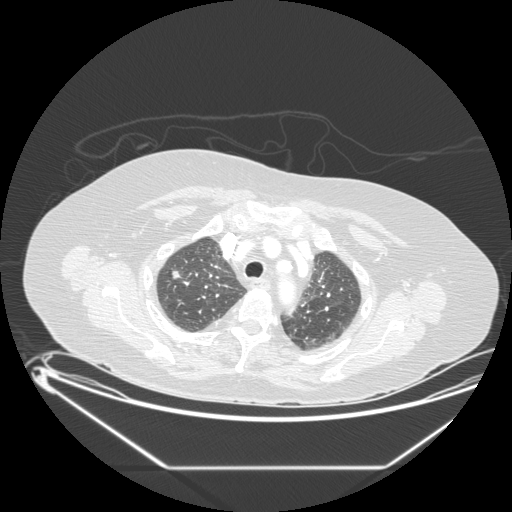
Chest CT, axial plane, 120 kVp, kernel STANDARD. Slice 164/197 from the bottom of the scan; thickness 1.25 mm; image width 440 mm.
Pulmonary nodule, outlined by all four readers. Box on this slice left=172, top=270, right=183, bottom=279, the union of the readers' outlines on this slice; median longest diameter on this slice 8.0 mm (readers' outlines 6.9–11.2 mm). Ratings, median across the readers with their spread, for the whole nodule: median texture 5/5 (solid) (readers ranged 3/5 (part-solid) to 5/5 (solid)); median margin 4.5/5 (readers ranged 2/5 to 5/5 (circumscribed)); median sphericity 4.5/5 (readers ranged 4/5 to 5/5 (round)); calcification absent, all four readers agreeing; internal structure: soft tissue (three), air (one); subtlety 4/5 at the median of four readers, spread 3–5; malignancy likelihood 3/5 at the median of four readers, spread 2–4. Scale key (1–5): texture non-solid→solid, margin indistinct→circumscribed, sphericity linear→round, subtlety extremely subtle→obvious, malignancy likelihood highly unlikely→highly suspicious of cancer. Box edges are in pixels from the top-left corner of the image.